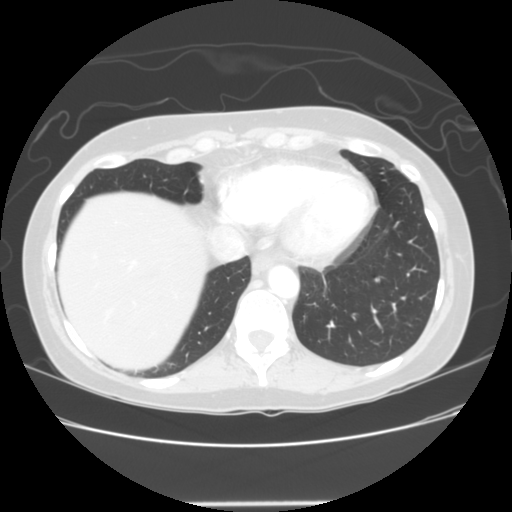
This is axial slice 44 of 140 (slice 1 is the lowest) of a chest CT; the image is 360 mm wide and the slice is 2.50 mm thick. Pulmonary nodule at left=374, top=276, right=380, bottom=283 (box = the union of the readers' outlines on this slice), outlined by all four readers, three of them on this slice; longest diameter on this slice 3.5–5.4 mm across the three outlines. The readers' ratings, as ranges where they differ, for the whole nodule: texture 5/5 (solid), all four readers agreeing; margin 5/5 (circumscribed) from all four readers; sphericity from 4/5 to 5/5 (round) across the four readers; calcification: solid calcification (three), absent (one); internal structure soft tissue, all four readers agreeing; subtlety rated between 3 and 5 out of 5 by the four readers; malignancy likelihood rated between 1 and 2 out of 5 by the four readers. Scale key (1–5): texture non-solid→solid, margin indistinct→circumscribed, sphericity linear→round, subtlety extremely subtle→obvious, malignancy likelihood highly unlikely→highly suspicious of cancer. Box edges are in pixels from the top-left corner of the image.
Scan settings: 120 kVp, STANDARD reconstruction kernel.